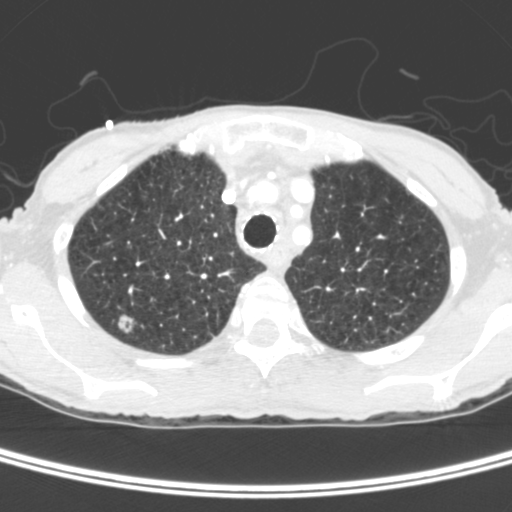
Slice 315/400 of a chest CT, counting up from the lowest; image width 270 mm, slice thickness 1.50 mm. Pulmonary nodule at left=116, top=314, right=136, bottom=334 (box = the union of the readers' outlines on this slice), outlined by three of the four readers; longest diameter on this slice 10.9 mm on average over the three outlines (10.2–11.4 mm). The readers' prevailing ratings and who disagreed, for the whole nodule: most readers (two of three) put texture at 5/5 (solid), others 3/5 (part-solid) (one); margin 4/5, all three readers agreeing; most readers (two of three) put sphericity at 5/5 (round), others 4/5 (one); calcification absent from all three readers; internal structure soft tissue by two of three readers, air (one); subtlety 5/5 from all three readers; most readers (two of three) put malignancy likelihood at 5/5, others 4/5 (one). Scale key (1–5): texture non-solid→solid, margin indistinct→circumscribed, sphericity linear→round, subtlety extremely subtle→obvious, malignancy likelihood highly unlikely→highly suspicious of cancer. Box edges are in pixels from the top-left corner of the image.
Scan settings: 120 kVp, C reconstruction kernel.